Chest CT, axial plane, 120 kVp, kernel STANDARD. Slice 249/481 from the bottom of the scan; thickness 1.25 mm; image width 310 mm.
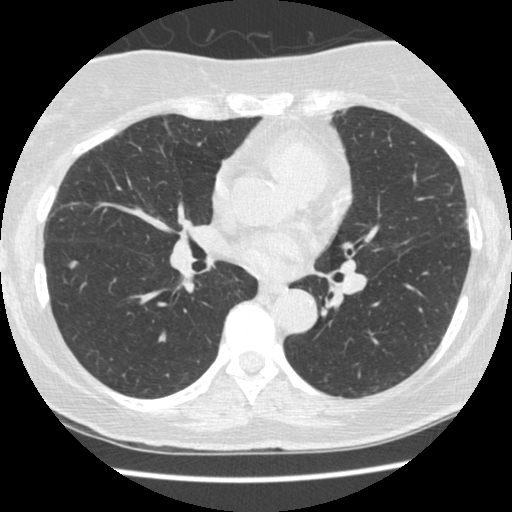
Pulmonary nodule, outlined by three of the four readers. Box on this slice left=69, top=260, right=78, bottom=269, the union of the readers' outlines on this slice; longest diameter on this slice 6.0 mm on average over the three outlines (5.1–6.9 mm). The readers' prevailing ratings and who disagreed, for the whole nodule: texture 5/5 (solid), all three readers agreeing; margin 4/5 by two of three readers; the rest gave 5/5 (circumscribed) (one); most readers (two of three) put sphericity at 3/5 (ovoid), others 4/5 (one); calcification absent, all three readers agreeing; internal structure soft tissue from all three readers; subtlety 4/5, all three readers agreeing; malignancy likelihood 3/5 from all three readers. Scale key (1–5): texture non-solid→solid, margin indistinct→circumscribed, sphericity linear→round, subtlety extremely subtle→obvious, malignancy likelihood highly unlikely→highly suspicious of cancer. Box edges are in pixels from the top-left corner of the image.